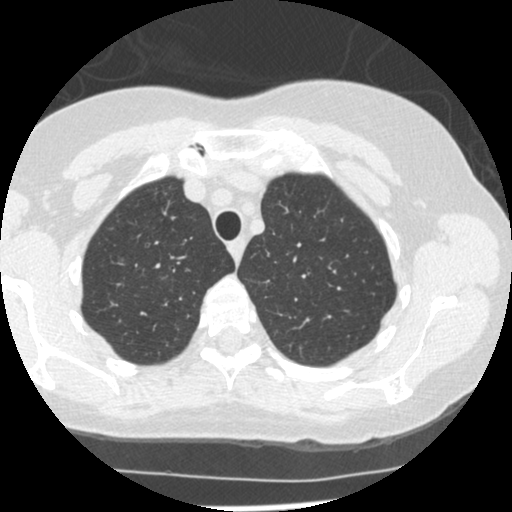
Axial slice 373 of 465 of a chest CT (slice 1 is the lowest), reconstructed with the STANDARD kernel at 120 kVp; 1.25 mm slice thickness and 300 mm image width.
Pulmonary nodule at left=117, top=257, right=125, bottom=263 (box = the union of the readers' outlines on this slice), outlined by two of the four readers; median longest diameter on this slice 4.6 mm (readers' outlines 4.1–5.0 mm). Ratings, median across the readers with their spread, for the whole nodule: median texture 2/5 (readers ranged 1/5 (non-solid) to 3/5 (part-solid)); median margin 2.5/5 (readers ranged 1/5 (indistinct) to 4/5); sphericity 3.5/5 at the median of two readers, spread 3/5 (ovoid) to 4/5; calcification absent from both readers; internal structure soft tissue from both readers; subtlety 4/5 at the median of two readers, spread 3–5; malignancy likelihood 3/5 from both readers. Scale key (1–5): texture non-solid→solid, margin indistinct→circumscribed, sphericity linear→round, subtlety extremely subtle→obvious, malignancy likelihood highly unlikely→highly suspicious of cancer. Box edges are in pixels from the top-left corner of the image.